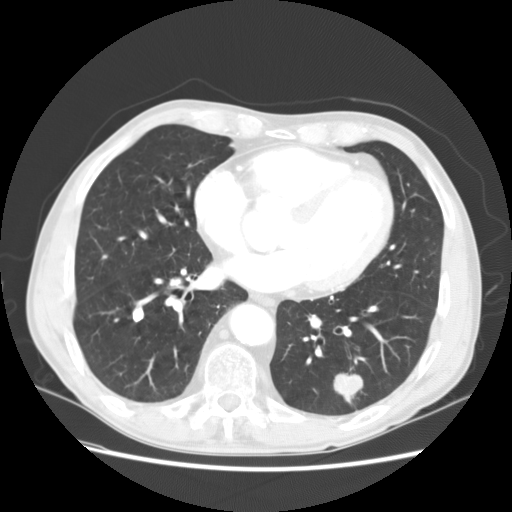
Axial slice 65 of 147 of a chest CT (slice 1 is the lowest), reconstructed with the STANDARD kernel at 120 kVp; 2.50 mm slice thickness and 360 mm image width.
Two pulmonary nodules on this slice, listed from the image's left to its right. (1) Pulmonary nodule outlined by all four readers; box left=132, top=305, right=144, bottom=323 (the union of the readers' outlines on this slice); median longest diameter on this slice 12.0 mm (readers' outlines 11.0–13.2 mm). Median ratings and the readers' spread, for the whole nodule: texture 5/5 (solid), all four readers agreeing; margin 5/5 (circumscribed) from all four readers; sphericity 4.5/5 at the median of four readers, spread 4/5 to 5/5 (round); calcification: solid calcification (three), absent (one); internal structure soft tissue, all four readers agreeing; median subtlety 4/5 (readers ranged 3–5); median malignancy likelihood 1/5 (readers ranged 1–3). (2) Pulmonary nodule outlined by all four readers; box left=333, top=373, right=364, bottom=404 (the union of the readers' outlines on this slice); median longest diameter on this slice 22.9 mm (readers' outlines 21.4–23.0 mm). Median ratings and the readers' spread, for the whole nodule: median texture 5/5 (solid) (readers ranged 3/5 (part-solid) to 5/5 (solid)); margin 4/5 at the median of four readers, spread 2/5 to 5/5 (circumscribed); median sphericity 4.5/5 (readers ranged 3/5 (ovoid) to 5/5 (round)); calcification absent, all four readers agreeing; internal structure soft tissue from all four readers; subtlety 5/5, all four readers agreeing; malignancy likelihood 4/5 at the median of four readers, spread 3–5. Scale key (1–5): texture non-solid→solid, margin indistinct→circumscribed, sphericity linear→round, subtlety extremely subtle→obvious, malignancy likelihood highly unlikely→highly suspicious of cancer. Box edges are in pixels from the top-left corner of the image.